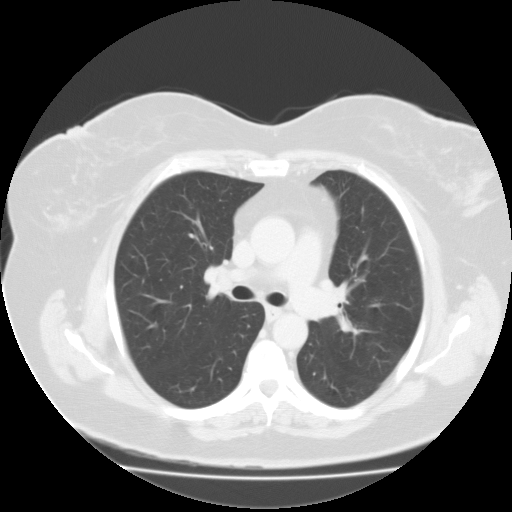
Axial slice 75 of 113 of a chest CT (slice 1 is the lowest), reconstructed with the FC01 kernel at 135 kVp; 3.00 mm slice thickness and 384 mm image width.
None of the four readers outlined a nodule of 3 mm or more on this slice.